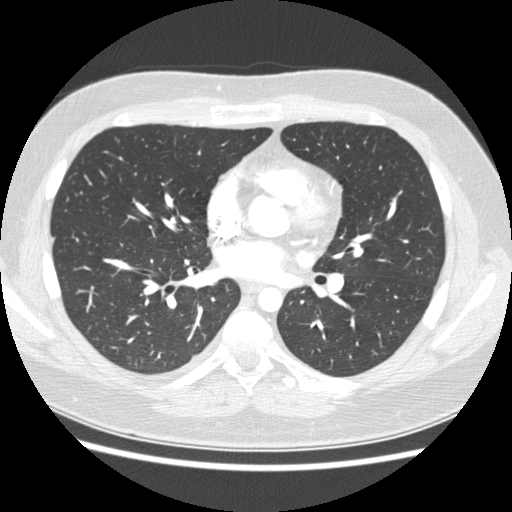
One axial slice (122 of 238, counting up from the lowest) of a chest CT acquired at 120 kVp with the STANDARD kernel; the image is 360 mm wide and the slice is 1.25 mm thick.
No nodule 3 mm or larger was outlined here by any reader.